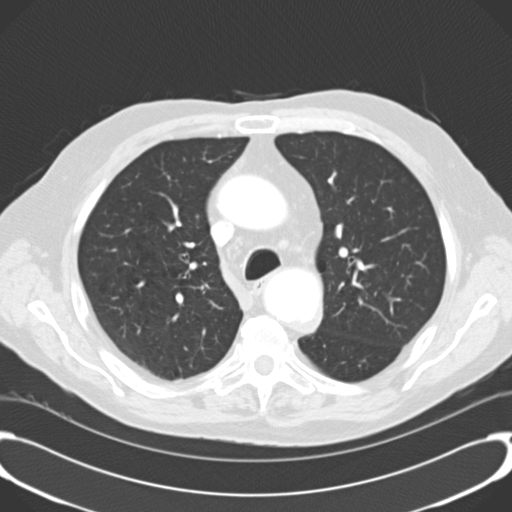
Axial chest CT slice 177 of 246 (counted from the lowest slice); tube voltage 120 kVp, convolution kernel B30f; slices 3.00 mm thick, image width 379 mm.
No nodule of 3 mm or larger was outlined by any of the four readers on this slice.